Axial slice 59 of 290 of a chest CT (slice 1 is the lowest), reconstructed with the D kernel at 120 kVp; 1.00 mm slice thickness and 339 mm image width.
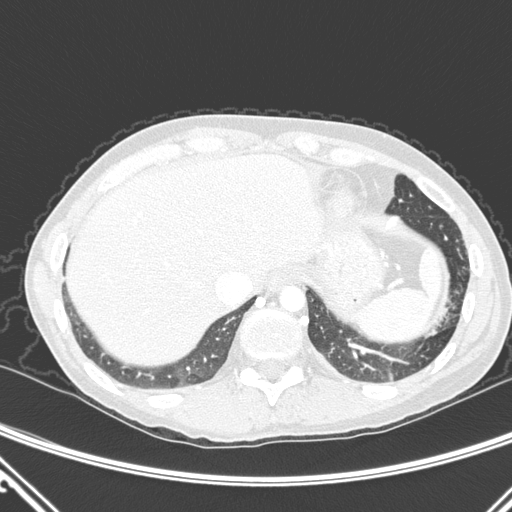
Pulmonary nodule, outlined by two of the four readers. Box on this slice left=426, top=329, right=436, bottom=336, the union of the readers' outlines on this slice; longest diameter on this slice 7.0 mm on average over the two outlines (6.5–7.4 mm). Ratings, by the readers' most common answer with dissent counted, for the whole nodule: texture 5/5 (solid) from both readers; margin split among the readers: 1/5 (indistinct) (one), 2/5 (one); sphericity split among the readers: 3/5 (ovoid) (one), 4/5 (one); calcification absent, both readers agreeing; internal structure soft tissue from both readers; subtlety 4/5 from both readers; malignancy likelihood split among the readers: 3/5 (one), 4/5 (one). Scale key (1–5): texture non-solid→solid, margin indistinct→circumscribed, sphericity linear→round, subtlety extremely subtle→obvious, malignancy likelihood highly unlikely→highly suspicious of cancer. Box edges are in pixels from the top-left corner of the image.